Axial slice 100 of 239 of a chest CT (slice 1 is the lowest), reconstructed with the BONE kernel at 120 kVp; 1.25 mm slice thickness and 407 mm image width.
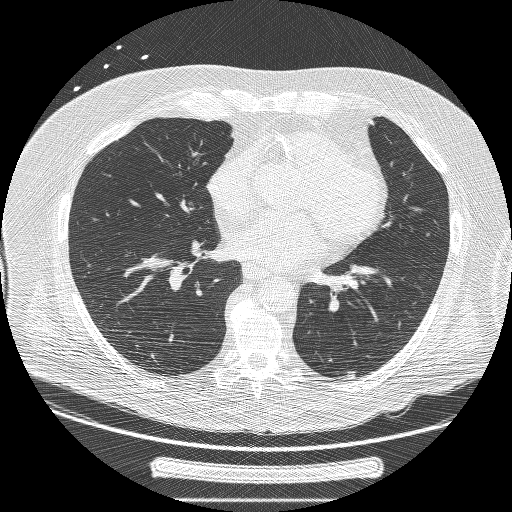
Pulmonary nodule outlined by two of the four readers; box left=346, top=371, right=356, bottom=379 (the union of the readers' outlines on this slice); longest diameter on this slice 8.3 mm on average over the two outlines (7.3–9.3 mm). The readers' prevailing ratings and who disagreed, for the whole nodule: texture 5/5 (solid), both readers agreeing; margin split among the readers: 3/5 (one), 4/5 (one); sphericity split among the readers: 1/5 (linear) (one), 3/5 (ovoid) (one); calcification absent from both readers; internal structure soft tissue from both readers; subtlety 4/5 from both readers; malignancy likelihood 4/5 from both readers. Scale key (1–5): texture non-solid→solid, margin indistinct→circumscribed, sphericity linear→round, subtlety extremely subtle→obvious, malignancy likelihood highly unlikely→highly suspicious of cancer. Box edges are in pixels from the top-left corner of the image.